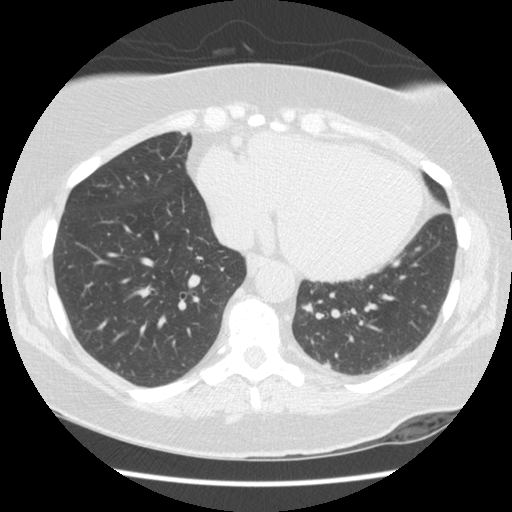
Axial slice 55 of 154 of a chest CT (slice 1 is the lowest), reconstructed with the STANDARD kernel at 120 kVp; 2.50 mm slice thickness and 330 mm image width.
Pulmonary nodule, outlined by one of the four readers. Box on this slice left=303, top=304, right=312, bottom=312, that reader's outline on this slice; longest diameter on this slice 7.0 mm. Ratings by that reader, for the whole nodule: texture 4/5; margin 3/5; sphericity 2/5; calcification absent; internal structure soft tissue; subtlety 4/5; malignancy likelihood 1/5. Scale key (1–5): texture non-solid→solid, margin indistinct→circumscribed, sphericity linear→round, subtlety extremely subtle→obvious, malignancy likelihood highly unlikely→highly suspicious of cancer. Box edges are in pixels from the top-left corner of the image.